Chest CT, axial plane, 120 kVp, kernel STANDARD. Slice 155/292 from the bottom of the scan; thickness 2.50 mm; image width 330 mm.
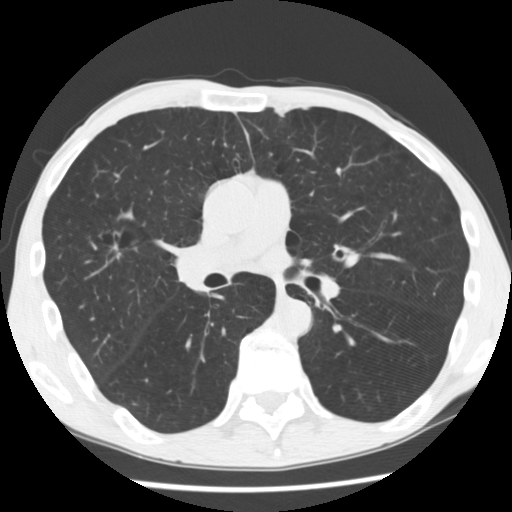
Pulmonary nodule at left=112, top=243, right=121, bottom=259 (box = the one reader's outline on this slice), outlined three times (the source holds two more outlines, not used), one of them on this slice; longest diameter on this slice 10.6 mm. Ratings, by the readers' most common answer with dissent counted, for the whole nodule: texture 5/5 (solid), all three readers agreeing; margin split among the readers: 2/5 (one), 3/5 (one), 4/5 (one); sphericity split among the readers: 2/5 (one), 3/5 (ovoid) (one), 4/5 (one); calcification absent from all three readers; internal structure soft tissue from all three readers; most readers (two of three) put subtlety at 4/5, others 5/5 (one); malignancy likelihood 5/5 by two of three readers; the rest gave 3/5 (one). Scale key (1–5): texture non-solid→solid, margin indistinct→circumscribed, sphericity linear→round, subtlety extremely subtle→obvious, malignancy likelihood highly unlikely→highly suspicious of cancer. Box edges are in pixels from the top-left corner of the image.